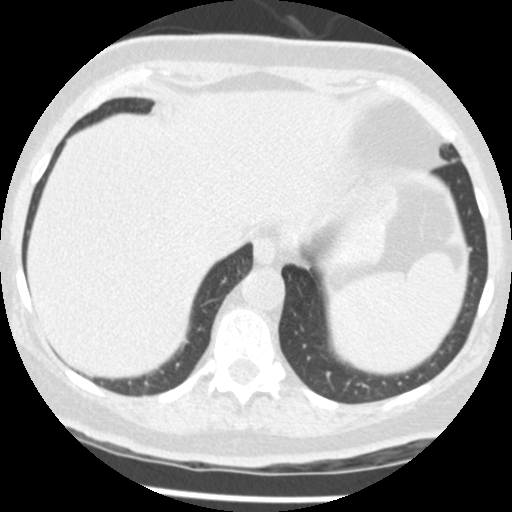
Axial chest CT slice 101 of 433 (counted from the lowest slice); tube voltage 120 kVp, convolution kernel STANDARD; slices 1.25 mm thick, image width 280 mm.
Pulmonary nodule, outlined by two of the four readers. Box on this slice left=468, top=247, right=473, bottom=252, the union of the readers' outlines on this slice; longest diameter on this slice 3.5 mm across the two outlines. The readers' ratings, as ranges where they differ, for the whole nodule: texture 5/5 (solid), both readers agreeing; margin 5/5 (circumscribed) from both readers; sphericity 5/5 (round) from both readers; calcification solid calcification, both readers agreeing; internal structure soft tissue, both readers agreeing; subtlety 5/5, both readers agreeing; malignancy likelihood 1/5, both readers agreeing. Scale key (1–5): texture non-solid→solid, margin indistinct→circumscribed, sphericity linear→round, subtlety extremely subtle→obvious, malignancy likelihood highly unlikely→highly suspicious of cancer. Box edges are in pixels from the top-left corner of the image.